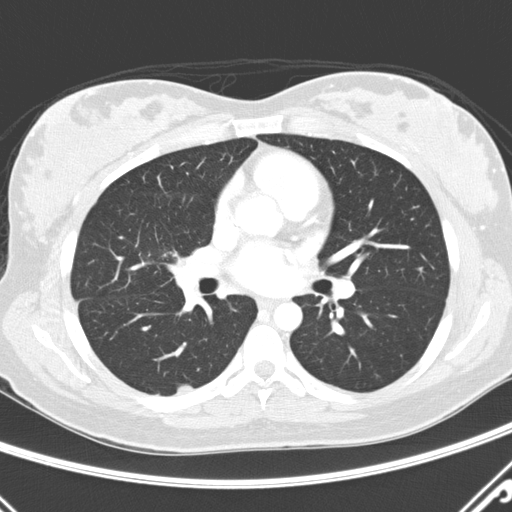
Chest CT, axial plane, 120 kVp, kernel D. Slice 162/290 from the bottom of the scan; thickness 2.00 mm; image width 332 mm.
Pulmonary nodule outlined by one of the four readers; box left=176, top=382, right=193, bottom=394 (that reader's outline on this slice); longest diameter on this slice 11.7 mm. That reader's ratings, for the whole nodule: texture 4/5; margin 4/5; sphericity 3/5 (ovoid); calcification absent; internal structure soft tissue; subtlety 5/5; malignancy likelihood 3/5. Scale key (1–5): texture non-solid→solid, margin indistinct→circumscribed, sphericity linear→round, subtlety extremely subtle→obvious, malignancy likelihood highly unlikely→highly suspicious of cancer. Box edges are in pixels from the top-left corner of the image.